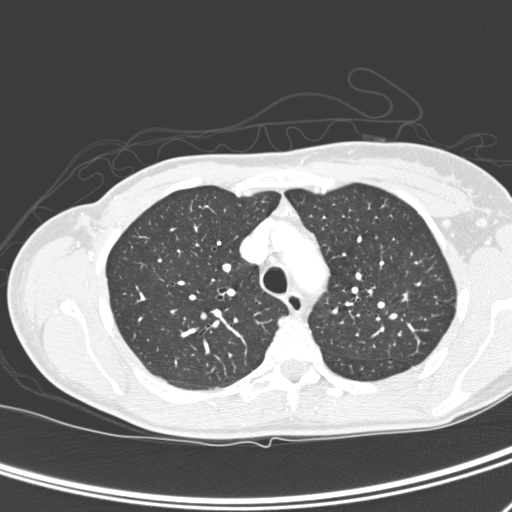
Axial chest CT slice 223 of 290 (counted from the lowest slice); 1.00 mm thick, image width 313 mm. Pulmonary nodule outlined by all four readers; box left=200, top=312, right=207, bottom=320 (the union of the readers' outlines on this slice); the four outlines give a longest diameter on this slice between 3.9 and 5.2 mm. Ratings across the readers, for the whole nodule: texture 5/5 (solid), all four readers agreeing; margin 5/5 (circumscribed), all four readers agreeing; sphericity 5/5 (round), all four readers agreeing; calcification absent, all four readers agreeing; internal structure soft tissue, all four readers agreeing; subtlety from 2/5 to 5/5 across the four readers; malignancy likelihood rated between 1 and 4 out of 5 by the four readers. Scale key (1–5): texture non-solid→solid, margin indistinct→circumscribed, sphericity linear→round, subtlety extremely subtle→obvious, malignancy likelihood highly unlikely→highly suspicious of cancer. Box edges are in pixels from the top-left corner of the image.
Scan settings: 120 kVp, D reconstruction kernel.